Axial chest CT slice 56 of 150 (counted from the lowest slice); tube voltage 120 kVp, convolution kernel STANDARD; slices 2.50 mm thick, image width 420 mm.
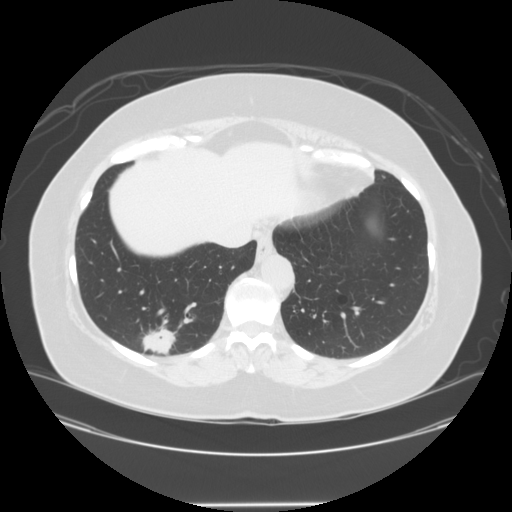
Pulmonary nodule outlined by three of the four readers; box left=137, top=323, right=180, bottom=354 (the union of the readers' outlines on this slice); longest diameter on this slice 31.3–36.0 mm across the three outlines. Ratings across the readers, for the whole nodule: texture 5/5 (solid), all three readers agreeing; margin from 2/5 to 4/5 across the three readers; sphericity from 3/5 (ovoid) to 5/5 (round) across the three readers; calcification absent from all three readers; internal structure soft tissue, all three readers agreeing; subtlety 5/5, all three readers agreeing; malignancy likelihood 5/5 from all three readers. Scale key (1–5): texture non-solid→solid, margin indistinct→circumscribed, sphericity linear→round, subtlety extremely subtle→obvious, malignancy likelihood highly unlikely→highly suspicious of cancer. Box edges are in pixels from the top-left corner of the image.